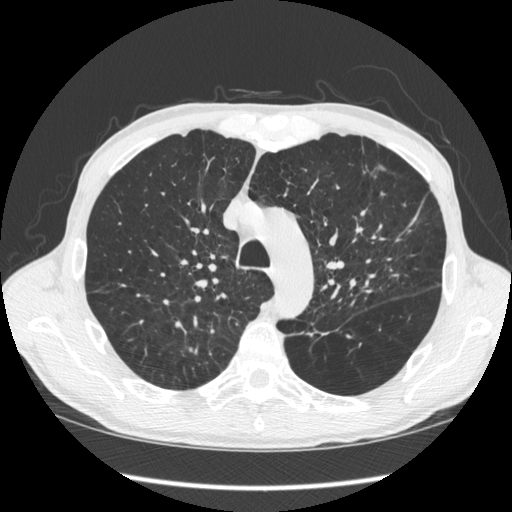
Axial chest CT slice 423 of 583 (counted from the lowest slice); tube voltage 120 kVp, convolution kernel STANDARD; slices 1.25 mm thick, image width 360 mm.
Pulmonary nodule at left=373, top=175, right=377, bottom=178 (box = the union of the readers' outlines on this slice), outlined by all four readers, two of them on this slice; longest diameter on this slice 2.8 mm on average over the two outlines (2.0–3.5 mm). Ratings, by the readers' most common answer with dissent counted, for the whole nodule: texture 5/5 (solid) from all four readers; margin 5/5 (circumscribed) by two of four readers; the rest gave 3/5 (one), 4/5 (one); sphericity 2/5 by two of four readers; the rest gave 4/5 (one), 5/5 (round) (one); calcification absent, all four readers agreeing; internal structure soft tissue from all four readers; subtlety 5/5 by two of four readers; the rest gave 3/5 (one), 4/5 (one); malignancy likelihood 5/5 by two of four readers; the rest gave 2/5 (one), 4/5 (one). Scale key (1–5): texture non-solid→solid, margin indistinct→circumscribed, sphericity linear→round, subtlety extremely subtle→obvious, malignancy likelihood highly unlikely→highly suspicious of cancer. Box edges are in pixels from the top-left corner of the image.